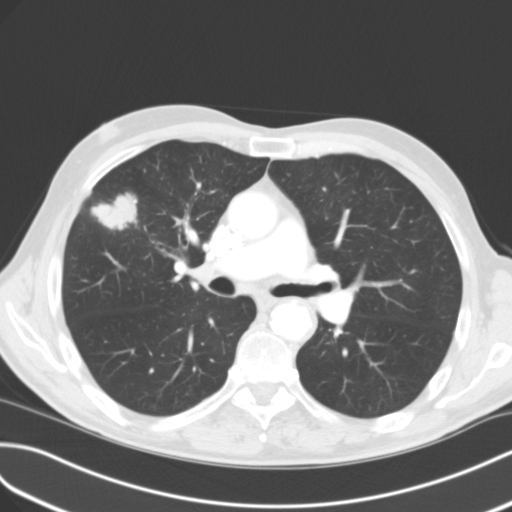
Chest CT, axial plane, 120 kVp, kernel B31f. Slice 67/114 from the bottom of the scan; thickness 3.00 mm; image width 353 mm.
Pulmonary nodule, outlined by all four readers. Box on this slice left=90, top=192, right=138, bottom=232, the union of the readers' outlines on this slice; median longest diameter on this slice 34.2 mm (readers' outlines 33.4–34.7 mm). Median ratings and the readers' spread, for the whole nodule: texture 4.5/5 at the median of four readers, spread 4/5 to 5/5 (solid); median margin 4/5 (readers ranged 3/5 to 5/5 (circumscribed)); median sphericity 3.5/5 (readers ranged 3/5 (ovoid) to 4/5); calcification absent, all four readers agreeing; internal structure soft tissue from all four readers; subtlety 5/5 from all four readers; malignancy likelihood 4/5 at the median of four readers, spread 3–5. Scale key (1–5): texture non-solid→solid, margin indistinct→circumscribed, sphericity linear→round, subtlety extremely subtle→obvious, malignancy likelihood highly unlikely→highly suspicious of cancer. Box edges are in pixels from the top-left corner of the image.